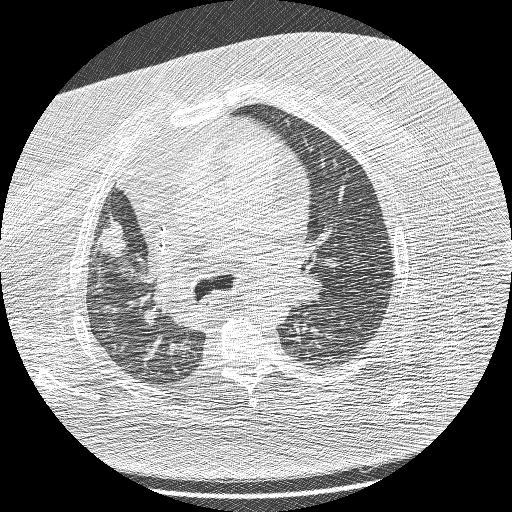
Axial chest CT slice 134 of 208 (counted from the lowest slice); tube voltage 120 kVp, convolution kernel BONE; slices 1.25 mm thick, image width 370 mm.
Pulmonary nodule outlined by all four readers; box left=95, top=220, right=127, bottom=258 (the union of the readers' outlines on this slice); longest diameter on this slice 25.8 mm on average over the four outlines (24.5–27.7 mm). The readers' prevailing ratings and who disagreed, for the whole nodule: texture 5/5 (solid) from all four readers; most readers (three of four) put margin at 3/5, others 1/5 (indistinct) (one); sphericity 3/5 (ovoid) by three of four readers; the rest gave 4/5 (one); calcification absent, all four readers agreeing; internal structure soft tissue from all four readers; subtlety 5/5, all four readers agreeing; malignancy likelihood 5/5 from all four readers. Scale key (1–5): texture non-solid→solid, margin indistinct→circumscribed, sphericity linear→round, subtlety extremely subtle→obvious, malignancy likelihood highly unlikely→highly suspicious of cancer. Box edges are in pixels from the top-left corner of the image.